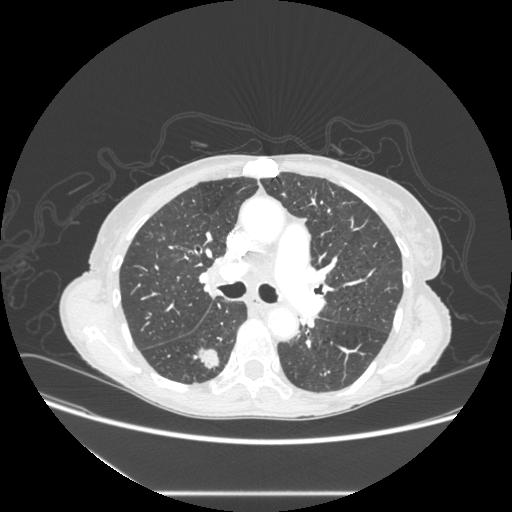
Axial slice 181 of 289 of a chest CT (slice 1 is the lowest), reconstructed with the STANDARD kernel at 120 kVp; 1.25 mm slice thickness and 391 mm image width.
Pulmonary nodule outlined by all four readers; box left=193, top=347, right=219, bottom=369 (the union of the readers' outlines on this slice); median longest diameter on this slice 20.5 mm (readers' outlines 19.5–21.6 mm). Median ratings and the readers' spread, for the whole nodule: texture 4.5/5 at the median of four readers, spread 4/5 to 5/5 (solid); margin 4/5, all four readers agreeing; median sphericity 3/5 (ovoid) (readers ranged 3/5 (ovoid) to 5/5 (round)); calcification absent, all four readers agreeing; internal structure soft tissue from all four readers; median subtlety 5/5 (readers ranged 4–5); median malignancy likelihood 4.5/5 (readers ranged 3–5). Scale key (1–5): texture non-solid→solid, margin indistinct→circumscribed, sphericity linear→round, subtlety extremely subtle→obvious, malignancy likelihood highly unlikely→highly suspicious of cancer. Box edges are in pixels from the top-left corner of the image.